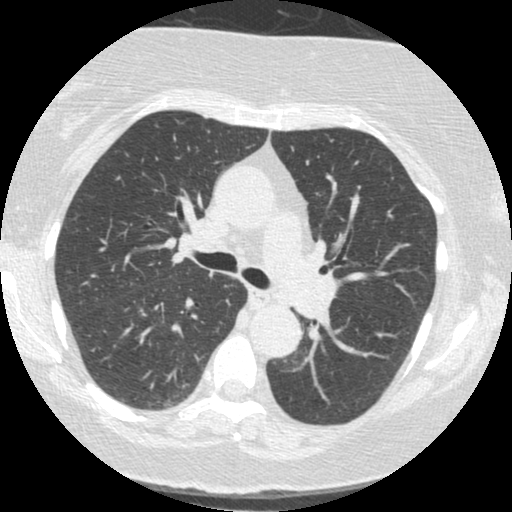
Axial chest CT slice 206 of 372 (counted from the lowest slice); 1.25 mm thick, image width 300 mm. None of the four readers outlined a nodule of 3 mm or more on this slice.
Scan settings: 120 kVp, STANDARD reconstruction kernel.